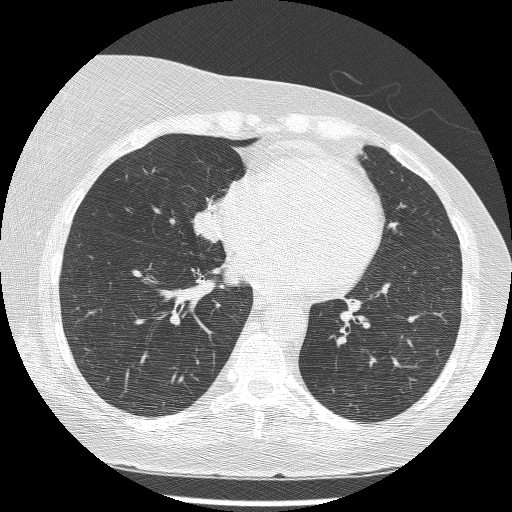
Axial chest CT slice 74 of 209 (counted from the lowest slice); tube voltage 120 kVp, convolution kernel BONE; slices 1.25 mm thick, image width 316 mm.
Pulmonary nodule outlined by three of the four readers; box left=192, top=201, right=224, bottom=243 (the union of the readers' outlines on this slice); longest diameter on this slice 21.5–26.9 mm across the three outlines. The readers' ratings, as ranges where they differ, for the whole nodule: texture 5/5 (solid), all three readers agreeing; margin from 4/5 to 5/5 (circumscribed) across the three readers; sphericity from 3/5 (ovoid) to 4/5 across the three readers; calcification absent, all three readers agreeing; internal structure soft tissue, all three readers agreeing; subtlety 5/5 from all three readers; malignancy likelihood 5/5, all three readers agreeing. Scale key (1–5): texture non-solid→solid, margin indistinct→circumscribed, sphericity linear→round, subtlety extremely subtle→obvious, malignancy likelihood highly unlikely→highly suspicious of cancer. Box edges are in pixels from the top-left corner of the image.